Axial chest CT slice 291 of 557 (counted from the lowest slice); tube voltage 120 kVp, convolution kernel STANDARD; slices 1.25 mm thick, image width 360 mm.
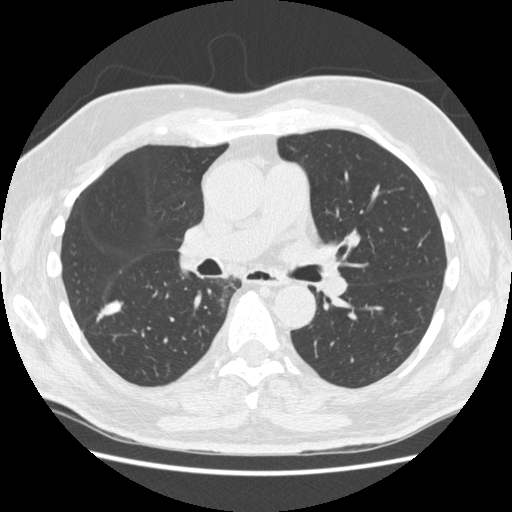
Pulmonary nodule, outlined by all four readers. Box on this slice left=96, top=300, right=124, bottom=323, the union of the readers' outlines on this slice; longest diameter on this slice 13.7–23.8 mm across the four outlines. Ratings across the readers, for the whole nodule: texture from 4/5 to 5/5 (solid) across the four readers; margin from 3/5 to 5/5 (circumscribed) across the four readers; sphericity from 2/5 to 3/5 (ovoid) across the four readers; calcification absent, all four readers agreeing; internal structure soft tissue from all four readers; subtlety from 4/5 to 5/5 across the four readers; malignancy likelihood rated between 2 and 5 out of 5 by the four readers. Scale key (1–5): texture non-solid→solid, margin indistinct→circumscribed, sphericity linear→round, subtlety extremely subtle→obvious, malignancy likelihood highly unlikely→highly suspicious of cancer. Box edges are in pixels from the top-left corner of the image.